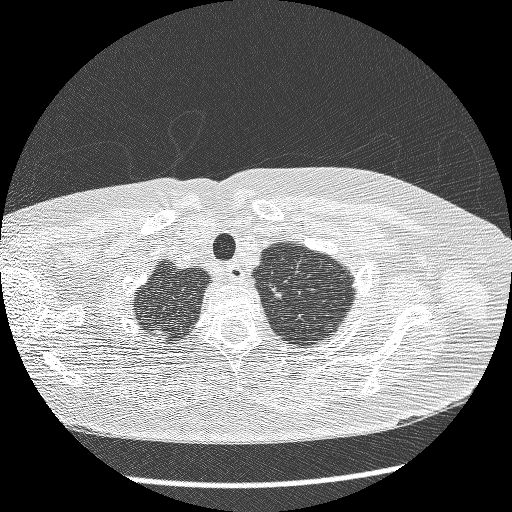
This is axial slice 226 of 246 (slice 1 is the lowest) of a chest CT; the image is 334 mm wide and the slice is 1.25 mm thick. Pulmonary nodule at left=271, top=287, right=282, bottom=299 (box = the union of the readers' outlines on this slice), outlined by all four readers; median longest diameter on this slice 7.4 mm (readers' outlines 3.3–9.3 mm). Ratings, median across the readers with their spread, for the whole nodule: texture 5/5 (solid) from all four readers; median margin 4/5 (readers ranged 1/5 (indistinct) to 5/5 (circumscribed)); median sphericity 2/5 (readers ranged 2/5 to 4/5); calcification absent, all four readers agreeing; internal structure soft tissue, all four readers agreeing; subtlety 3/5 at the median of four readers, spread 3–4; malignancy likelihood 2.5/5 at the median of four readers, spread 2–4. Scale key (1–5): texture non-solid→solid, margin indistinct→circumscribed, sphericity linear→round, subtlety extremely subtle→obvious, malignancy likelihood highly unlikely→highly suspicious of cancer. Box edges are in pixels from the top-left corner of the image.
Scan settings: 120 kVp, BONE reconstruction kernel.